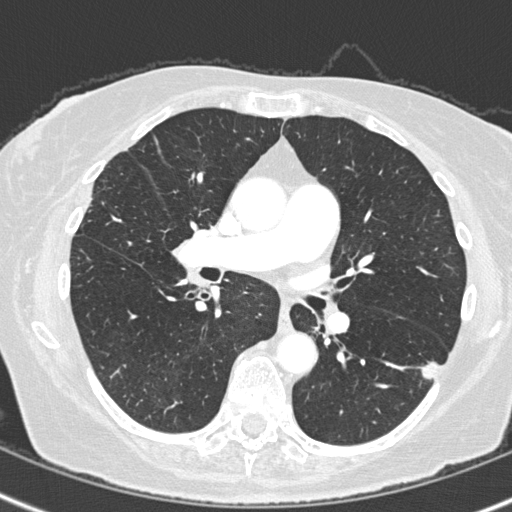
One axial slice (176 of 308, counting up from the lowest) of a chest CT acquired at 120 kVp with the B45f kernel; the image is 300 mm wide and the slice is 1.00 mm thick.
Pulmonary nodule at left=415, top=360, right=442, bottom=381 (box = the union of the readers' outlines on this slice), outlined by all four readers; longest diameter on this slice 13.2–15.3 mm across the four outlines. The readers' ratings, as ranges where they differ, for the whole nodule: texture from 4/5 to 5/5 (solid) across the four readers; margin from 3/5 to 4/5 across the four readers; sphericity from 3/5 (ovoid) to 5/5 (round) across the four readers; calcification absent, all four readers agreeing; internal structure soft tissue from all four readers; subtlety rated between 4 and 5 out of 5 by the four readers; malignancy likelihood from 4/5 to 5/5 across the four readers. Scale key (1–5): texture non-solid→solid, margin indistinct→circumscribed, sphericity linear→round, subtlety extremely subtle→obvious, malignancy likelihood highly unlikely→highly suspicious of cancer. Box edges are in pixels from the top-left corner of the image.